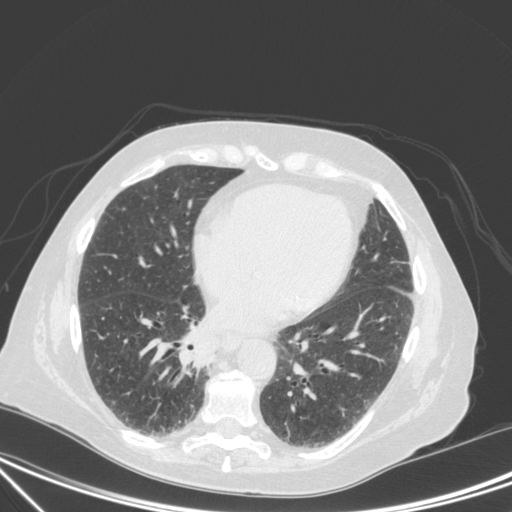
Axial chest CT slice 126 of 350 (counted from the lowest slice); tube voltage 120 kVp, convolution kernel C; slices 1.50 mm thick, image width 371 mm.
Pulmonary nodule at left=192, top=333, right=218, bottom=367 (box = that reader's outline on this slice), outlined by one of the four readers; longest diameter on this slice 29.0 mm. Ratings by that reader, for the whole nodule: texture 5/5 (solid); margin 3/5; sphericity 3/5 (ovoid); calcification absent; internal structure soft tissue; subtlety 5/5; malignancy likelihood 4/5. Scale key (1–5): texture non-solid→solid, margin indistinct→circumscribed, sphericity linear→round, subtlety extremely subtle→obvious, malignancy likelihood highly unlikely→highly suspicious of cancer. Box edges are in pixels from the top-left corner of the image.